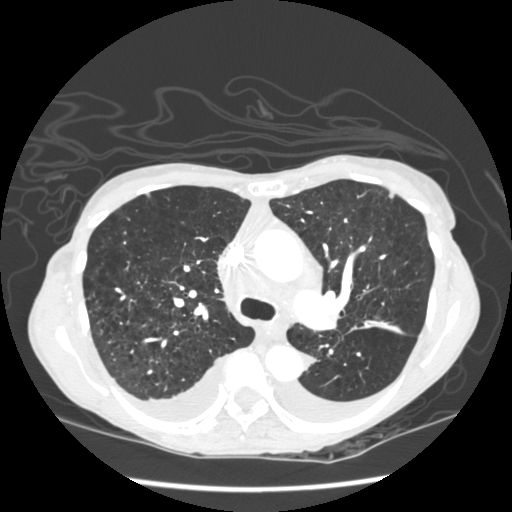
One axial slice (149 of 233, counting up from the lowest) of a chest CT acquired at 120 kVp with the STANDARD kernel; the image is 340 mm wide and the slice is 1.25 mm thick.
Pulmonary nodule outlined by one of the four readers; box left=389, top=193, right=394, bottom=199 (that reader's outline on this slice); longest diameter on this slice 4.5 mm. That reader's ratings, for the whole nodule: texture 5/5 (solid); margin 4/5; sphericity 3/5 (ovoid); calcification absent; internal structure soft tissue; subtlety 2/5; malignancy likelihood 2/5. Scale key (1–5): texture non-solid→solid, margin indistinct→circumscribed, sphericity linear→round, subtlety extremely subtle→obvious, malignancy likelihood highly unlikely→highly suspicious of cancer. Box edges are in pixels from the top-left corner of the image.